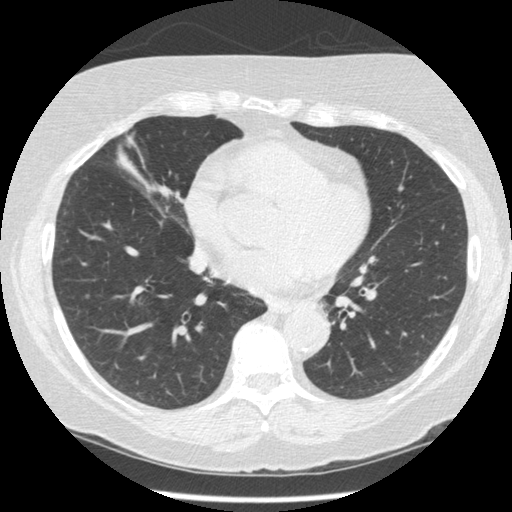
Axial slice 206 of 484 of a chest CT (slice 1 is the lowest), reconstructed with the STANDARD kernel at 120 kVp; 1.25 mm slice thickness and 340 mm image width.
Pulmonary nodule, outlined by one of the four readers. Box on this slice left=85, top=294, right=90, bottom=299, that reader's outline on this slice; longest diameter on this slice 3.9 mm. That reader's ratings, for the whole nodule: texture 5/5 (solid); margin 4/5; sphericity 5/5 (round); calcification absent; internal structure soft tissue; subtlety 5/5; malignancy likelihood 3/5. Scale key (1–5): texture non-solid→solid, margin indistinct→circumscribed, sphericity linear→round, subtlety extremely subtle→obvious, malignancy likelihood highly unlikely→highly suspicious of cancer. Box edges are in pixels from the top-left corner of the image.